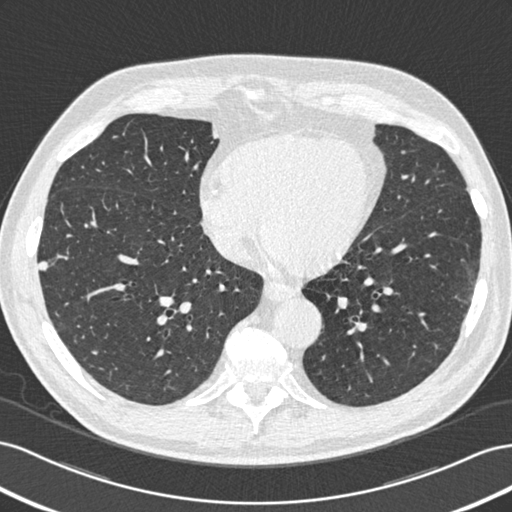
One axial slice (204 of 506, counting up from the lowest) of a chest CT acquired at 120 kVp with the B30f kernel; the image is 358 mm wide and the slice is 0.75 mm thick.
Pulmonary nodule, outlined by all four readers. Box on this slice left=38, top=261, right=49, bottom=271, the union of the readers' outlines on this slice; median longest diameter on this slice 7.5 mm (readers' outlines 6.6–8.2 mm). Ratings, median across the readers with their spread, for the whole nodule: texture 5/5 (solid), all four readers agreeing; margin 4/5 at the median of four readers, spread 3/5 to 5/5 (circumscribed); median sphericity 5/5 (round) (readers ranged 3/5 (ovoid) to 5/5 (round)); calcification absent from all four readers; internal structure soft tissue, all four readers agreeing; subtlety 4/5 at the median of four readers, spread 3–5; median malignancy likelihood 2.5/5 (readers ranged 1–4). Scale key (1–5): texture non-solid→solid, margin indistinct→circumscribed, sphericity linear→round, subtlety extremely subtle→obvious, malignancy likelihood highly unlikely→highly suspicious of cancer. Box edges are in pixels from the top-left corner of the image.